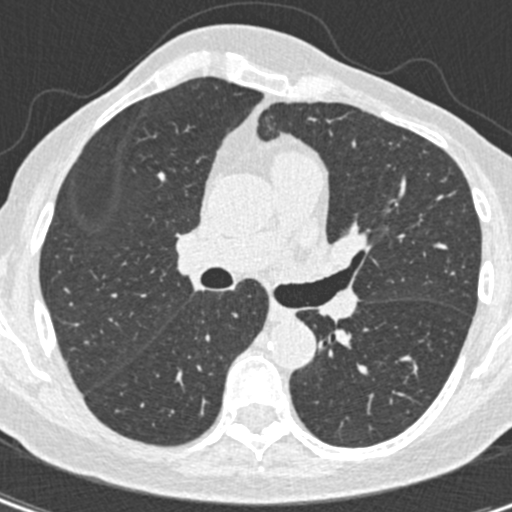
Axial slice 244 of 408 of a chest CT (slice 1 is the lowest), reconstructed with the B30f kernel at 120 kVp; 0.75 mm slice thickness and 272 mm image width.
Pulmonary nodule at left=133, top=168, right=137, bottom=174 (box = that reader's outline on this slice), outlined by one of the four readers; longest diameter on this slice 3.8 mm. Ratings by that reader, for the whole nodule: texture 5/5 (solid); margin 5/5 (circumscribed); sphericity 5/5 (round); calcification absent; internal structure soft tissue; subtlety 4/5; malignancy likelihood 2/5. Scale key (1–5): texture non-solid→solid, margin indistinct→circumscribed, sphericity linear→round, subtlety extremely subtle→obvious, malignancy likelihood highly unlikely→highly suspicious of cancer. Box edges are in pixels from the top-left corner of the image.